One axial slice (91 of 150, counting up from the lowest) of a chest CT acquired at 120 kVp with the LUNG kernel; the image is 400 mm wide and the slice is 2.50 mm thick.
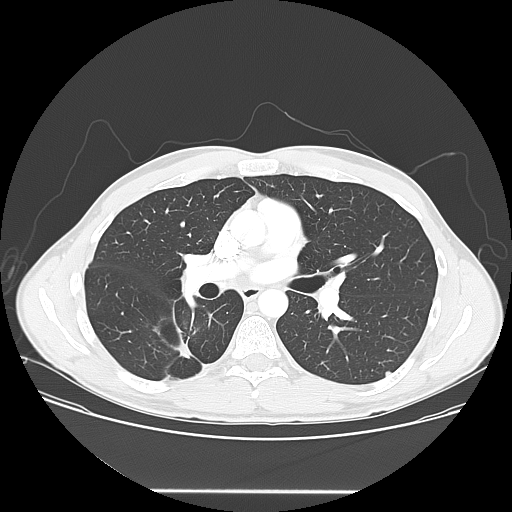
Two pulmonary nodules are outlined on this slice; from the image's left to its right: (1) Pulmonary nodule at left=180, top=221, right=184, bottom=227 (box = that reader's outline on this slice), outlined by one of the four readers; longest diameter on this slice 5.2 mm. That reader's ratings, for the whole nodule: texture 5/5 (solid); margin 5/5 (circumscribed); sphericity 3/5 (ovoid); calcification solid calcification; internal structure soft tissue; subtlety 4/5; malignancy likelihood 1/5. (2) Pulmonary nodule at left=385, top=371, right=391, bottom=376 (box = that reader's outline on this slice), outlined by one of the four readers; longest diameter on this slice 5.2 mm. That reader's ratings, for the whole nodule: texture 5/5 (solid); margin 5/5 (circumscribed); sphericity 3/5 (ovoid); calcification absent; internal structure soft tissue; subtlety 5/5; malignancy likelihood 3/5. Scale key (1–5): texture non-solid→solid, margin indistinct→circumscribed, sphericity linear→round, subtlety extremely subtle→obvious, malignancy likelihood highly unlikely→highly suspicious of cancer. Box edges are in pixels from the top-left corner of the image.